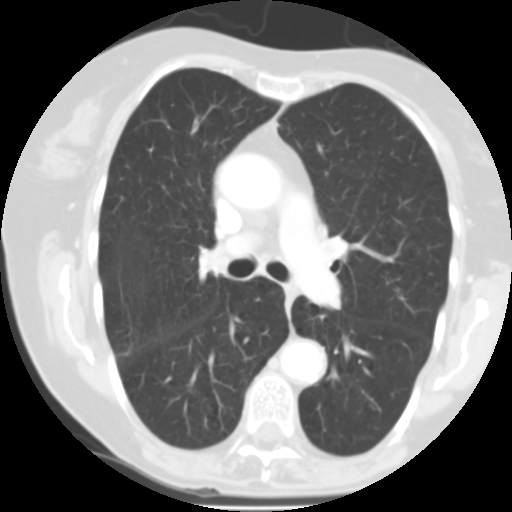
This is axial slice 61 of 101 (slice 1 is the lowest) of a chest CT; the image is 286 mm wide and the slice is 3.00 mm thick. The readers outlined no nodule of 3 mm or more on this slice.
Scan settings: 135 kVp, FC01 reconstruction kernel.